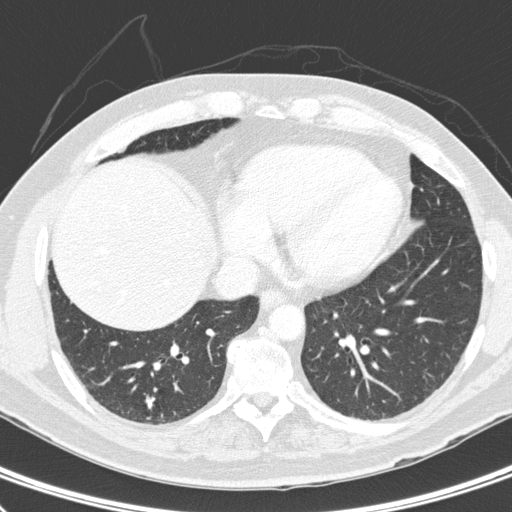
Axial chest CT slice 108 of 300 (counted from the lowest slice); 2.00 mm thick, image width 339 mm. Pulmonary nodule, outlined by all four readers. Box on this slice left=144, top=395, right=155, bottom=409, the union of the readers' outlines on this slice; longest diameter on this slice 7.4–9.6 mm across the four outlines. The readers' ratings, as ranges where they differ, for the whole nodule: texture from 3/5 (part-solid) to 5/5 (solid) across the four readers; margin from 3/5 to 4/5 across the four readers; sphericity from 2/5 to 3/5 (ovoid) across the four readers; calcification: solid calcification (two), absent (one), non-central calcification (one); internal structure soft tissue, all four readers agreeing; subtlety 4–5/5 (the readers disagree); malignancy likelihood 1–4/5 (the readers disagree). Scale key (1–5): texture non-solid→solid, margin indistinct→circumscribed, sphericity linear→round, subtlety extremely subtle→obvious, malignancy likelihood highly unlikely→highly suspicious of cancer. Box edges are in pixels from the top-left corner of the image.
Acquired at 120 kVp and reconstructed with the D kernel.